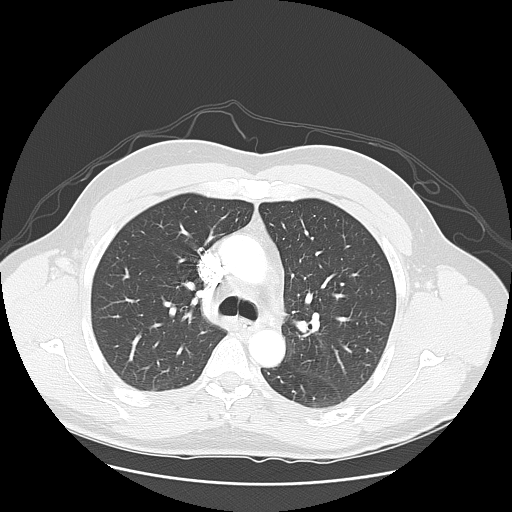
Chest CT, axial plane, 120 kVp, kernel LUNG. Slice 80/119 from the bottom of the scan; thickness 2.50 mm; image width 380 mm.
The readers outlined no nodule of 3 mm or more on this slice.